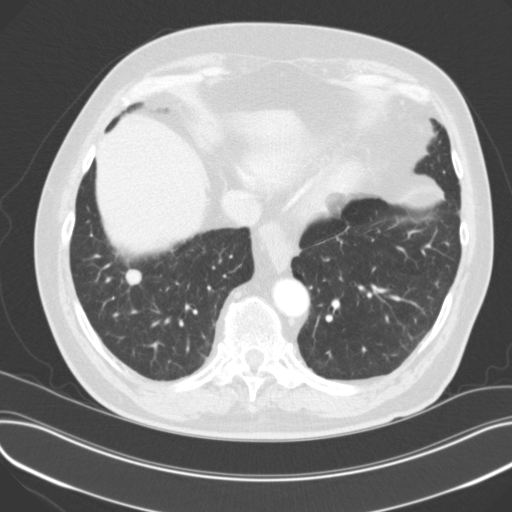
Axial chest CT slice 45 of 129 (counted from the lowest slice); tube voltage 120 kVp, convolution kernel B31f; slices 3.00 mm thick, image width 374 mm.
Pulmonary nodule, outlined by all four readers. Box on this slice left=124, top=268, right=143, bottom=287, the union of the readers' outlines on this slice; median longest diameter on this slice 14.0 mm (readers' outlines 13.2–15.1 mm). Median ratings and the readers' spread, for the whole nodule: texture 5/5 (solid) from all four readers; margin 5/5 (circumscribed) at the median of four readers, spread 4/5 to 5/5 (circumscribed); sphericity 5/5 (round), all four readers agreeing; calcification absent from all four readers; internal structure soft tissue, all four readers agreeing; median subtlety 4.5/5 (readers ranged 3–5); malignancy likelihood 3.5/5 at the median of four readers, spread 2–5. Scale key (1–5): texture non-solid→solid, margin indistinct→circumscribed, sphericity linear→round, subtlety extremely subtle→obvious, malignancy likelihood highly unlikely→highly suspicious of cancer. Box edges are in pixels from the top-left corner of the image.